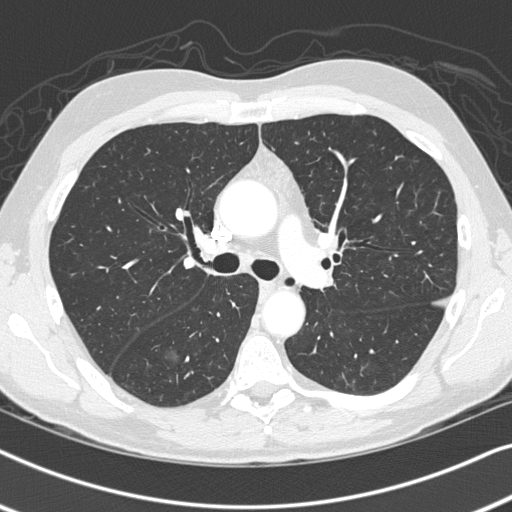
Axial slice 209 of 326 of a chest CT (slice 1 is the lowest), reconstructed with the B45f kernel at 120 kVp; 1.00 mm slice thickness and 330 mm image width.
Pulmonary nodule at left=163, top=345, right=181, bottom=364 (box = the union of the readers' outlines on this slice), outlined by all four readers; longest diameter on this slice 11.1 mm on average over the four outlines (8.4–13.3 mm). Ratings, by the readers' most common answer with dissent counted, for the whole nodule: texture 1/5 (non-solid) from all four readers; margin 2/5 by two of four readers; the rest gave 1/5 (indistinct) (one), 4/5 (one); sphericity 4/5 by two of four readers; the rest gave 3/5 (ovoid) (one), 5/5 (round) (one); calcification absent from all four readers; internal structure soft tissue from all four readers; most readers (three of four) put subtlety at 1/5, others 4/5 (one); malignancy likelihood 3/5 by two of four readers; the rest gave 2/5 (one), 4/5 (one). Scale key (1–5): texture non-solid→solid, margin indistinct→circumscribed, sphericity linear→round, subtlety extremely subtle→obvious, malignancy likelihood highly unlikely→highly suspicious of cancer. Box edges are in pixels from the top-left corner of the image.